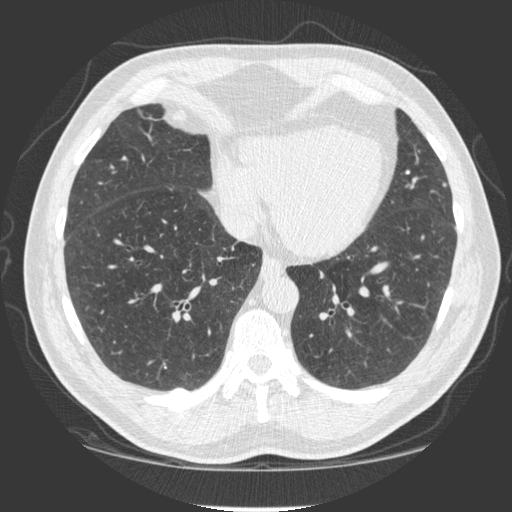
Axial slice 65 of 241 of a chest CT (slice 1 is the lowest), reconstructed with the STANDARD kernel at 120 kVp; 1.25 mm slice thickness and 350 mm image width.
Pulmonary nodule, outlined by one of the four readers. Box on this slice left=406, top=171, right=410, bottom=174, that reader's outline on this slice; longest diameter on this slice 3.1 mm. Ratings by that reader, for the whole nodule: texture 5/5 (solid); margin 5/5 (circumscribed); sphericity 3/5 (ovoid); calcification solid calcification; internal structure soft tissue; subtlety 5/5; malignancy likelihood 1/5. Scale key (1–5): texture non-solid→solid, margin indistinct→circumscribed, sphericity linear→round, subtlety extremely subtle→obvious, malignancy likelihood highly unlikely→highly suspicious of cancer. Box edges are in pixels from the top-left corner of the image.